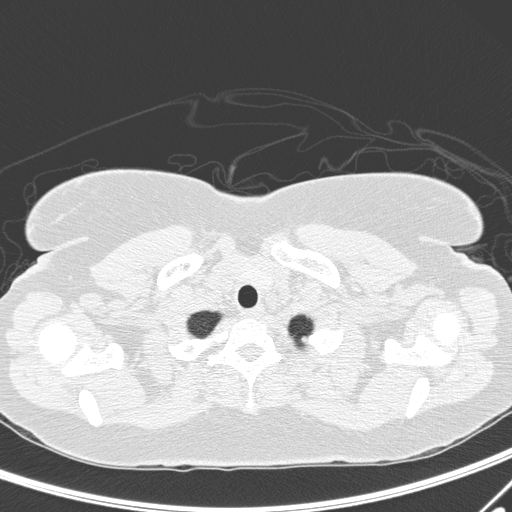
This is axial slice 224 of 231 (slice 1 is the lowest) of a chest CT; the image is 341 mm wide and the slice is 1.00 mm thick. Pulmonary nodule, outlined by one of the four readers. Box on this slice left=301, top=336, right=307, bottom=342, that reader's outline on this slice; longest diameter on this slice 4.5 mm. Ratings by that reader, for the whole nodule: texture 5/5 (solid); margin 5/5 (circumscribed); sphericity 5/5 (round); calcification absent; internal structure soft tissue; subtlety 4/5; malignancy likelihood 1/5. Scale key (1–5): texture non-solid→solid, margin indistinct→circumscribed, sphericity linear→round, subtlety extremely subtle→obvious, malignancy likelihood highly unlikely→highly suspicious of cancer. Box edges are in pixels from the top-left corner of the image.
Tube voltage 120 kVp; convolution kernel D.